Axial chest CT slice 294 of 503 (counted from the lowest slice); tube voltage 120 kVp, convolution kernel STANDARD; slices 1.25 mm thick, image width 380 mm.
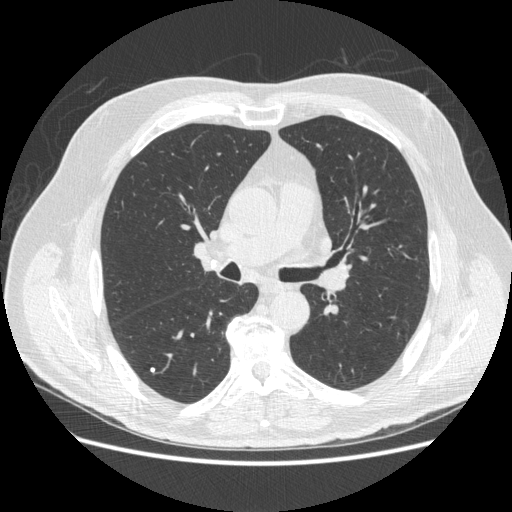
Pulmonary nodule at left=149, top=367, right=155, bottom=372 (box = the union of the readers' outlines on this slice), outlined by two of the four readers; the two outlines give a longest diameter on this slice between 3.7 and 5.2 mm. Ratings across the readers, for the whole nodule: texture 5/5 (solid), both readers agreeing; margin 5/5 (circumscribed) from both readers; sphericity from 4/5 to 5/5 (round) across the two readers; calcification solid calcification from both readers; internal structure soft tissue, both readers agreeing; subtlety 4/5 from both readers; malignancy likelihood 1/5, both readers agreeing. Scale key (1–5): texture non-solid→solid, margin indistinct→circumscribed, sphericity linear→round, subtlety extremely subtle→obvious, malignancy likelihood highly unlikely→highly suspicious of cancer. Box edges are in pixels from the top-left corner of the image.